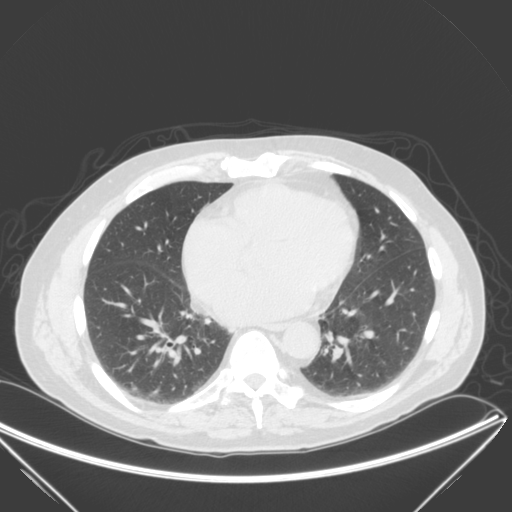
Axial chest CT slice 92 of 280 (counted from the lowest slice); tube voltage 120 kVp, convolution kernel B; slices 2.00 mm thick, image width 412 mm.
Pulmonary nodule outlined by all four readers; box left=131, top=386, right=138, bottom=392 (the union of the readers' outlines on this slice); longest diameter on this slice 3.4–5.8 mm across the four outlines. Ratings across the readers, for the whole nodule: texture 5/5 (solid), all four readers agreeing; margin from 4/5 to 5/5 (circumscribed) across the four readers; sphericity from 4/5 to 5/5 (round) across the four readers; calcification absent from all four readers; internal structure soft tissue from all four readers; subtlety 4–5/5 (the readers disagree); malignancy likelihood rated between 3 and 5 out of 5 by the four readers. Scale key (1–5): texture non-solid→solid, margin indistinct→circumscribed, sphericity linear→round, subtlety extremely subtle→obvious, malignancy likelihood highly unlikely→highly suspicious of cancer. Box edges are in pixels from the top-left corner of the image.